Axial slice 472 of 764 of a chest CT (slice 1 is the lowest), reconstructed with the B31f kernel at 120 kVp; 1.00 mm slice thickness and 331 mm image width.
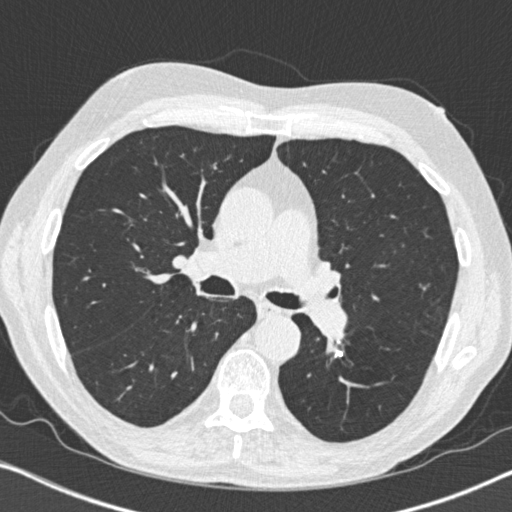
Pulmonary nodule outlined by one of the four readers; box left=335, top=350, right=343, bottom=357 (that reader's outline on this slice); longest diameter on this slice 6.1 mm. That reader's ratings, for the whole nodule: texture 5/5 (solid); margin 5/5 (circumscribed); sphericity 3/5 (ovoid); calcification solid calcification; internal structure soft tissue; subtlety 5/5; malignancy likelihood 1/5. Scale key (1–5): texture non-solid→solid, margin indistinct→circumscribed, sphericity linear→round, subtlety extremely subtle→obvious, malignancy likelihood highly unlikely→highly suspicious of cancer. Box edges are in pixels from the top-left corner of the image.